Chest CT, axial plane, 120 kVp, kernel STANDARD. Slice 52/251 from the bottom of the scan; thickness 1.25 mm; image width 414 mm.
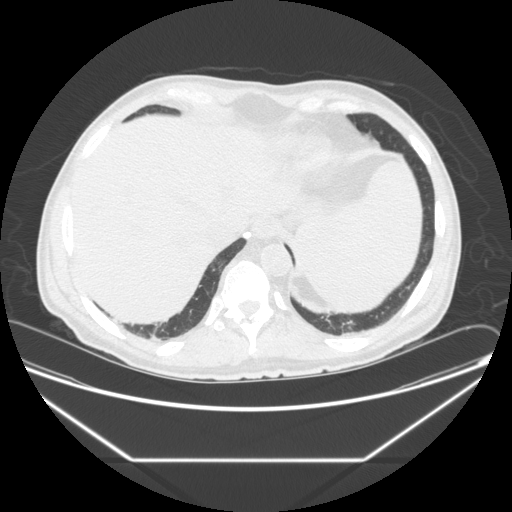
Pulmonary nodule, outlined by one of the four readers. Box on this slice left=243, top=232, right=250, bottom=238, that reader's outline on this slice; longest diameter on this slice 7.0 mm. That reader's ratings, for the whole nodule: texture 5/5 (solid); margin 5/5 (circumscribed); sphericity 5/5 (round); calcification solid calcification; internal structure soft tissue; subtlety 5/5; malignancy likelihood 1/5. Scale key (1–5): texture non-solid→solid, margin indistinct→circumscribed, sphericity linear→round, subtlety extremely subtle→obvious, malignancy likelihood highly unlikely→highly suspicious of cancer. Box edges are in pixels from the top-left corner of the image.